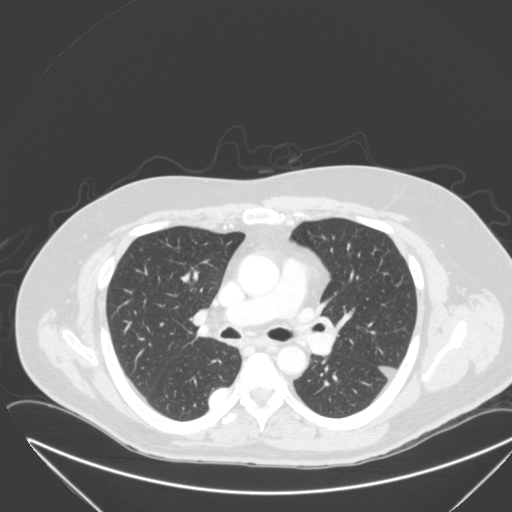
Slice 192/315 of a chest CT, counting up from the lowest; image width 425 mm, slice thickness 2.00 mm. Pulmonary nodule at left=209, top=388, right=230, bottom=407 (box = that reader's outline on this slice), outlined by one of the four readers; longest diameter on this slice 22.9 mm. That reader's ratings, for the whole nodule: texture 5/5 (solid); margin 4/5; sphericity 2/5; calcification absent; internal structure soft tissue; subtlety 5/5; malignancy likelihood 4/5. Scale key (1–5): texture non-solid→solid, margin indistinct→circumscribed, sphericity linear→round, subtlety extremely subtle→obvious, malignancy likelihood highly unlikely→highly suspicious of cancer. Box edges are in pixels from the top-left corner of the image.
Scan settings: 120 kVp, B reconstruction kernel.